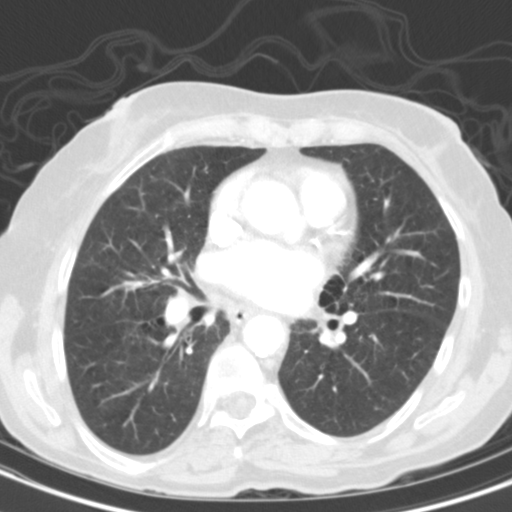
Axial chest CT slice 68 of 117 (counted from the lowest slice); tube voltage 130 kVp, convolution kernel B31s; slices 3.00 mm thick, image width 290 mm.
This slice carries no reader outline of a nodule 3 mm or larger.